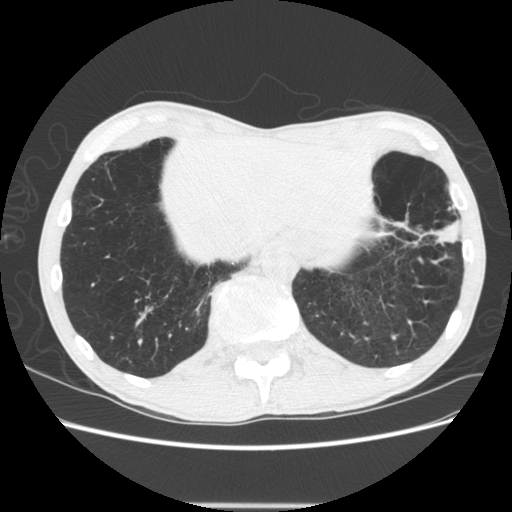
One axial slice (128 of 605, counting up from the lowest) of a chest CT acquired at 120 kVp with the STANDARD kernel; the image is 360 mm wide and the slice is 1.25 mm thick.
Pulmonary nodule outlined by one of the four readers; box left=432, top=221, right=458, bottom=242 (that reader's outline on this slice); longest diameter on this slice 19.4 mm. Ratings by that reader, for the whole nodule: texture 4/5; margin 4/5; sphericity 2/5; calcification absent; internal structure soft tissue; subtlety 5/5; malignancy likelihood 4/5. Scale key (1–5): texture non-solid→solid, margin indistinct→circumscribed, sphericity linear→round, subtlety extremely subtle→obvious, malignancy likelihood highly unlikely→highly suspicious of cancer. Box edges are in pixels from the top-left corner of the image.